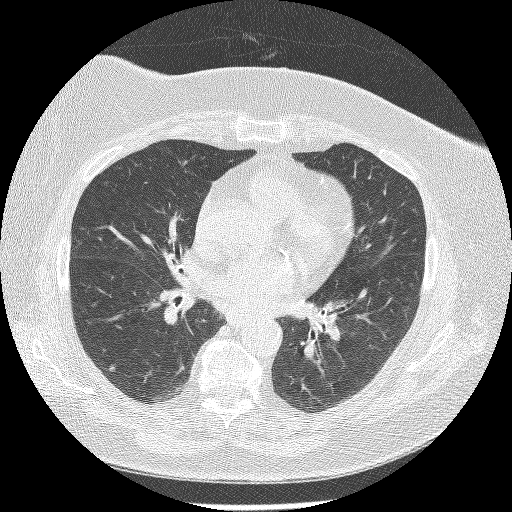
Chest CT, axial plane, 120 kVp, kernel BONE. Slice 125/213 from the bottom of the scan; thickness 1.25 mm; image width 331 mm.
Pulmonary nodule at left=108, top=364, right=116, bottom=372 (box = the union of the readers' outlines on this slice), outlined by three of the four readers; longest diameter on this slice 5.7 mm on average over the three outlines (5.2–6.0 mm). Ratings, by the readers' most common answer with dissent counted, for the whole nodule: texture split among the readers: 3/5 (part-solid) (one), 4/5 (one), 5/5 (solid) (one); margin split among the readers: 1/5 (indistinct) (one), 3/5 (one), 4/5 (one); sphericity 4/5 by two of three readers; the rest gave 3/5 (ovoid) (one); calcification absent from all three readers; internal structure soft tissue, all three readers agreeing; subtlety 4/5 by two of three readers; the rest gave 3/5 (one); malignancy likelihood split among the readers: 2/5 (one), 3/5 (one), 4/5 (one). Scale key (1–5): texture non-solid→solid, margin indistinct→circumscribed, sphericity linear→round, subtlety extremely subtle→obvious, malignancy likelihood highly unlikely→highly suspicious of cancer. Box edges are in pixels from the top-left corner of the image.